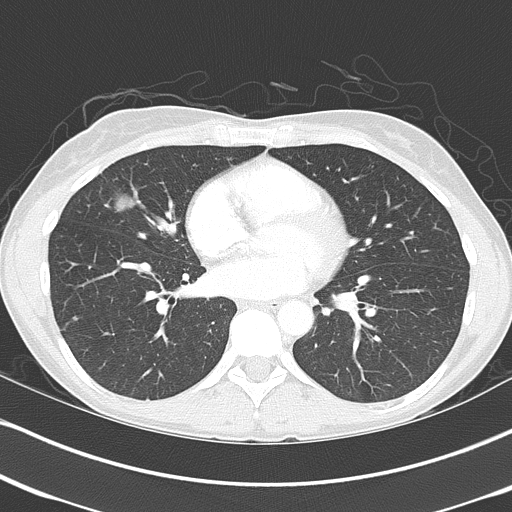
Chest CT, axial plane, 120 kVp, kernel B70f. Slice 190/368 from the bottom of the scan; thickness 2.00 mm; image width 319 mm.
Pulmonary nodule at left=114, top=191, right=137, bottom=214 (box = the union of the readers' outlines on this slice), outlined by all four readers; the four outlines give a longest diameter on this slice between 13.4 and 16.1 mm. The readers' ratings, as ranges where they differ, for the whole nodule: texture 5/5 (solid) from all four readers; margin from 2/5 to 5/5 (circumscribed) across the four readers; sphericity from 2/5 to 3/5 (ovoid) across the four readers; calcification split among the readers: laminated calcification (one), absent (one), popcorn calcification (one), non-central calcification (one); internal structure soft tissue from all four readers; subtlety 5/5 from all four readers; malignancy likelihood from 1/5 to 5/5 across the four readers. Scale key (1–5): texture non-solid→solid, margin indistinct→circumscribed, sphericity linear→round, subtlety extremely subtle→obvious, malignancy likelihood highly unlikely→highly suspicious of cancer. Box edges are in pixels from the top-left corner of the image.